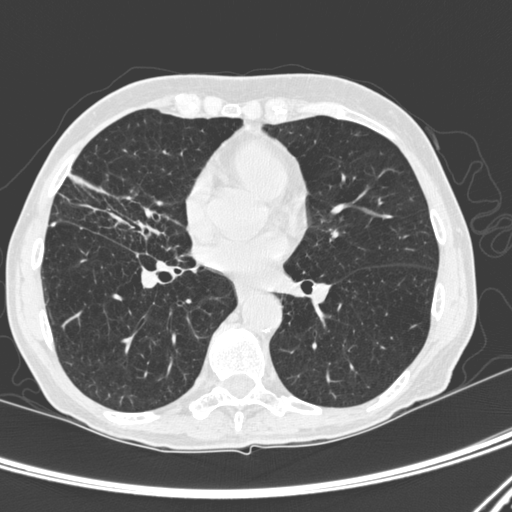
One axial slice (140 of 300, counting up from the lowest) of a chest CT acquired at 120 kVp with the D kernel; the image is 311 mm wide and the slice is 1.00 mm thick.
Pulmonary nodule outlined by two of the four readers; box left=50, top=222, right=56, bottom=227 (the union of the readers' outlines on this slice); longest diameter on this slice 3.9 mm on average over the two outlines (3.9 mm). The readers' prevailing ratings and who disagreed, for the whole nodule: texture 5/5 (solid) from both readers; margin 5/5 (circumscribed), both readers agreeing; sphericity 4/5, both readers agreeing; calcification split among the readers: absent (one), solid calcification (one); internal structure soft tissue from both readers; subtlety split among the readers: 4/5 (one), 5/5 (one); malignancy likelihood split among the readers: 1/5 (one), 2/5 (one). Scale key (1–5): texture non-solid→solid, margin indistinct→circumscribed, sphericity linear→round, subtlety extremely subtle→obvious, malignancy likelihood highly unlikely→highly suspicious of cancer. Box edges are in pixels from the top-left corner of the image.